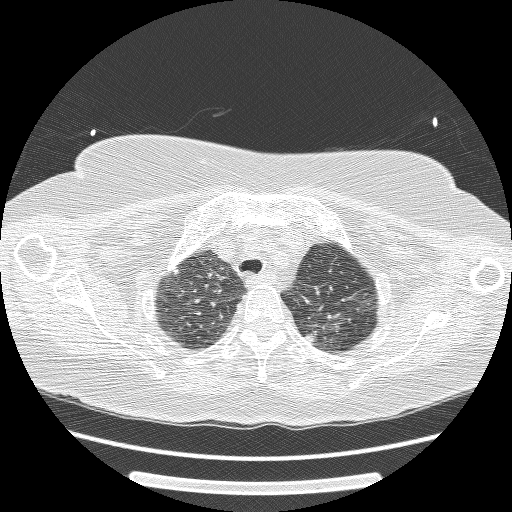
Axial slice 131 of 162 of a chest CT (slice 1 is the lowest), reconstructed with the BONE kernel at 120 kVp; 1.25 mm slice thickness and 360 mm image width.
Pulmonary nodule at left=173, top=269, right=178, bottom=275 (box = the union of the readers' outlines on this slice), outlined by all four readers; median longest diameter on this slice 4.0 mm (readers' outlines 3.1–4.7 mm). Ratings, median across the readers with their spread, for the whole nodule: texture 5/5 (solid), all four readers agreeing; margin 5/5 (circumscribed), all four readers agreeing; median sphericity 4/5 (readers ranged 3/5 (ovoid) to 4/5); calcification solid calcification from all four readers; internal structure soft tissue, all four readers agreeing; median subtlety 5/5 (readers ranged 4–5); malignancy likelihood 1/5, all four readers agreeing. Scale key (1–5): texture non-solid→solid, margin indistinct→circumscribed, sphericity linear→round, subtlety extremely subtle→obvious, malignancy likelihood highly unlikely→highly suspicious of cancer. Box edges are in pixels from the top-left corner of the image.